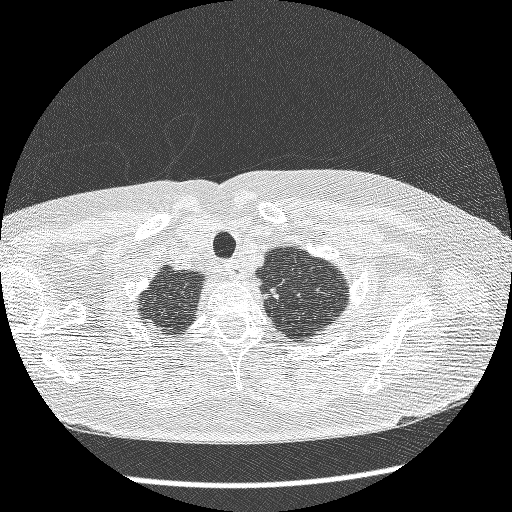
One axial slice (228 of 246, counting up from the lowest) of a chest CT acquired at 120 kVp with the BONE kernel; the image is 334 mm wide and the slice is 1.25 mm thick.
Pulmonary nodule outlined by all four readers; box left=264, top=288, right=279, bottom=299 (the union of the readers' outlines on this slice); the four outlines give a longest diameter on this slice between 5.6 and 10.1 mm. The readers' ratings, as ranges where they differ, for the whole nodule: texture 5/5 (solid), all four readers agreeing; margin from 1/5 (indistinct) to 5/5 (circumscribed) across the four readers; sphericity from 2/5 to 4/5 across the four readers; calcification absent from all four readers; internal structure soft tissue, all four readers agreeing; subtlety 3–4/5 (the readers disagree); malignancy likelihood from 2/5 to 4/5 across the four readers. Scale key (1–5): texture non-solid→solid, margin indistinct→circumscribed, sphericity linear→round, subtlety extremely subtle→obvious, malignancy likelihood highly unlikely→highly suspicious of cancer. Box edges are in pixels from the top-left corner of the image.